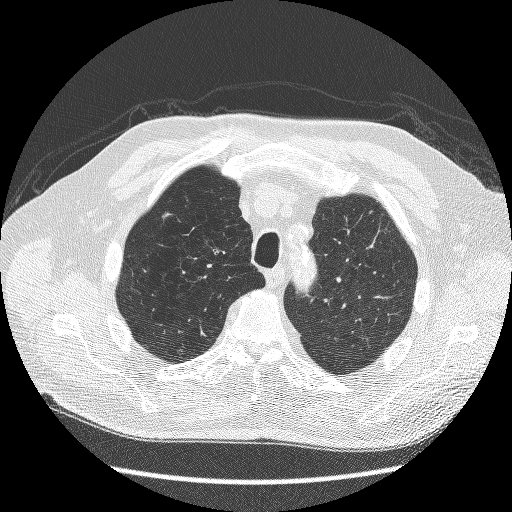
Chest CT, axial plane, 120 kVp, kernel BONE. Slice 190/241 from the bottom of the scan; thickness 1.25 mm; image width 360 mm.
Pulmonary nodule, outlined by one of the four readers. Box on this slice left=162, top=212, right=173, bottom=220, that reader's outline on this slice; longest diameter on this slice 8.2 mm. Ratings by that reader, for the whole nodule: texture 5/5 (solid); margin 3/5; sphericity 2/5; calcification absent; internal structure soft tissue; subtlety 2/5; malignancy likelihood 1/5. Scale key (1–5): texture non-solid→solid, margin indistinct→circumscribed, sphericity linear→round, subtlety extremely subtle→obvious, malignancy likelihood highly unlikely→highly suspicious of cancer. Box edges are in pixels from the top-left corner of the image.